One axial slice (75 of 141, counting up from the lowest) of a chest CT acquired at 120 kVp with the STANDARD kernel; the image is 300 mm wide and the slice is 2.50 mm thick.
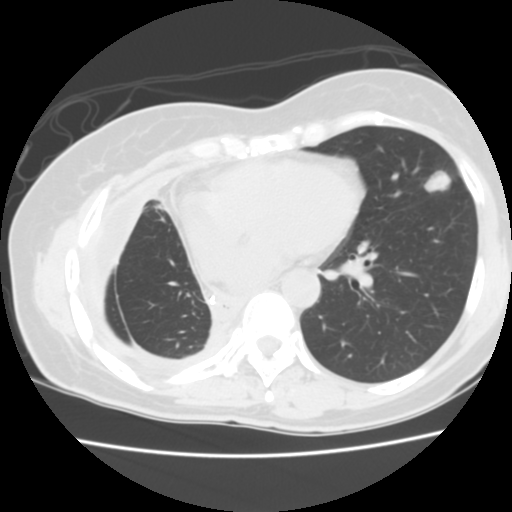
Pulmonary nodule at left=423, top=169, right=453, bottom=193 (box = the union of the readers' outlines on this slice), outlined by all four readers; longest diameter on this slice 16.5–18.6 mm across the four outlines. Ratings across the readers, for the whole nodule: texture from 4/5 to 5/5 (solid) across the four readers; margin from 3/5 to 5/5 (circumscribed) across the four readers; sphericity from 3/5 (ovoid) to 5/5 (round) across the four readers; calcification absent from all four readers; internal structure soft tissue, all four readers agreeing; subtlety 5/5 from all four readers; malignancy likelihood from 3/5 to 5/5 across the four readers. Scale key (1–5): texture non-solid→solid, margin indistinct→circumscribed, sphericity linear→round, subtlety extremely subtle→obvious, malignancy likelihood highly unlikely→highly suspicious of cancer. Box edges are in pixels from the top-left corner of the image.